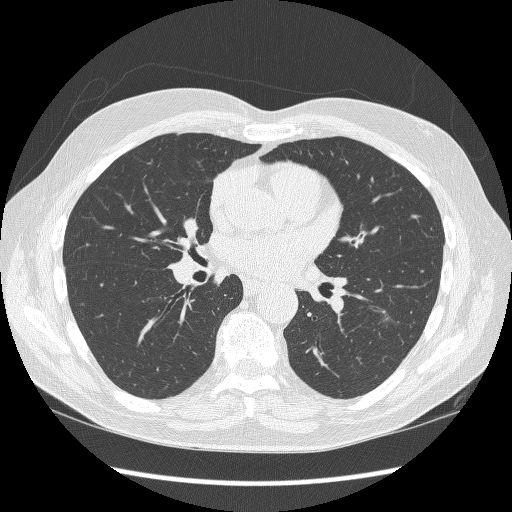
Axial slice 173 of 298 of a chest CT (slice 1 is the lowest), reconstructed with the BONE kernel at 120 kVp; 1.25 mm slice thickness and 368 mm image width.
Pulmonary nodule at left=382, top=317, right=389, bottom=323 (box = the one reader's outline on this slice), outlined by two of the four readers, one of them on this slice; longest diameter on this slice 5.8 mm. Ratings, median across the readers with their spread, for the whole nodule: texture 1/5 (non-solid), both readers agreeing; median margin 2.5/5 (readers ranged 1/5 (indistinct) to 4/5); sphericity 3/5 (ovoid) from both readers; calcification absent, both readers agreeing; internal structure soft tissue, both readers agreeing; subtlety 3/5, both readers agreeing; malignancy likelihood 3/5, both readers agreeing. Scale key (1–5): texture non-solid→solid, margin indistinct→circumscribed, sphericity linear→round, subtlety extremely subtle→obvious, malignancy likelihood highly unlikely→highly suspicious of cancer. Box edges are in pixels from the top-left corner of the image.